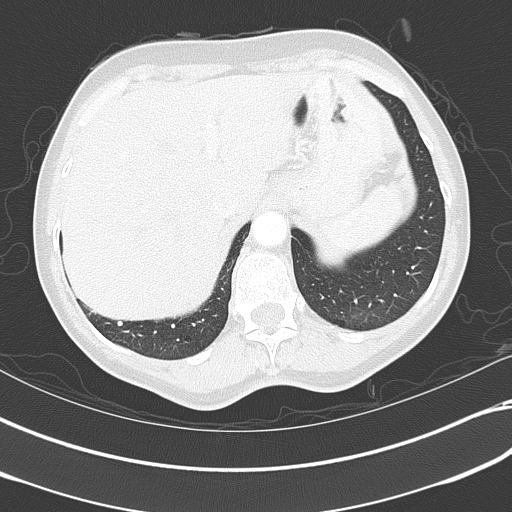
Axial slice 91 of 351 of a chest CT (slice 1 is the lowest), reconstructed with the B70f kernel at 120 kVp; 2.00 mm slice thickness and 329 mm image width.
Pulmonary nodule at left=117, top=321, right=123, bottom=326 (box = the union of the readers' outlines on this slice), outlined by two of the four readers; median longest diameter on this slice 3.7 mm (readers' outlines 3.2–4.1 mm). Median ratings and the readers' spread, for the whole nodule: texture 5/5 (solid) from both readers; margin 5/5 (circumscribed) from both readers; sphericity 5/5 (round), both readers agreeing; calcification split among the readers: solid calcification (one), absent (one); internal structure soft tissue from both readers; subtlety 4/5 at the median of two readers, spread 3–5; median malignancy likelihood 1.5/5 (readers ranged 1–2). Scale key (1–5): texture non-solid→solid, margin indistinct→circumscribed, sphericity linear→round, subtlety extremely subtle→obvious, malignancy likelihood highly unlikely→highly suspicious of cancer. Box edges are in pixels from the top-left corner of the image.